Axial chest CT slice 300 of 557 (counted from the lowest slice); tube voltage 120 kVp, convolution kernel STANDARD; slices 1.25 mm thick, image width 360 mm.
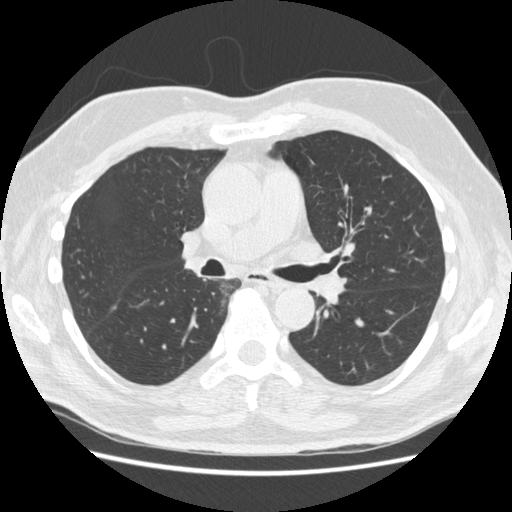
Pulmonary nodule at left=111, top=304, right=119, bottom=311 (box = the union of the readers' outlines on this slice), outlined by all four readers, three of them on this slice; longest diameter on this slice 5.1 mm on average over the three outlines (4.1–5.7 mm). Ratings, by the readers' most common answer with dissent counted, for the whole nodule: texture 5/5 (solid) by three of four readers; the rest gave 4/5 (one); margin 3/5 by two of four readers; the rest gave 4/5 (one), 5/5 (circumscribed) (one); sphericity 3/5 (ovoid) by three of four readers; the rest gave 2/5 (one); calcification absent from all four readers; internal structure soft tissue from all four readers; subtlety 5/5 by three of four readers; the rest gave 4/5 (one); malignancy likelihood 4/5 by two of four readers; the rest gave 2/5 (one), 5/5 (one). Scale key (1–5): texture non-solid→solid, margin indistinct→circumscribed, sphericity linear→round, subtlety extremely subtle→obvious, malignancy likelihood highly unlikely→highly suspicious of cancer. Box edges are in pixels from the top-left corner of the image.